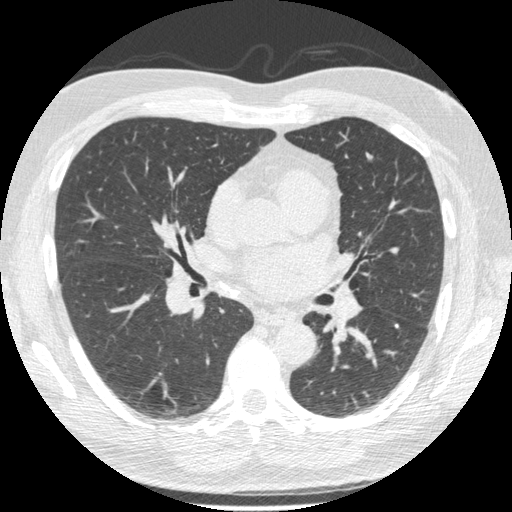
One axial slice (300 of 557, counting up from the lowest) of a chest CT acquired at 120 kVp with the STANDARD kernel; the image is 360 mm wide and the slice is 1.25 mm thick.
Pulmonary nodule at left=393, top=324, right=399, bottom=328 (box = the union of the readers' outlines on this slice), outlined by all four readers; median longest diameter on this slice 3.7 mm (readers' outlines 3.1–4.5 mm). Median ratings and the readers' spread, for the whole nodule: texture 5/5 (solid), all four readers agreeing; median margin 5/5 (circumscribed) (readers ranged 4/5 to 5/5 (circumscribed)); sphericity 4.5/5 at the median of four readers, spread 2/5 to 5/5 (round); calcification split among the readers: non-central calcification (two), solid calcification (two); internal structure soft tissue, all four readers agreeing; subtlety 4.5/5 at the median of four readers, spread 3–5; malignancy likelihood 1/5 at the median of four readers, spread 1–2. Scale key (1–5): texture non-solid→solid, margin indistinct→circumscribed, sphericity linear→round, subtlety extremely subtle→obvious, malignancy likelihood highly unlikely→highly suspicious of cancer. Box edges are in pixels from the top-left corner of the image.